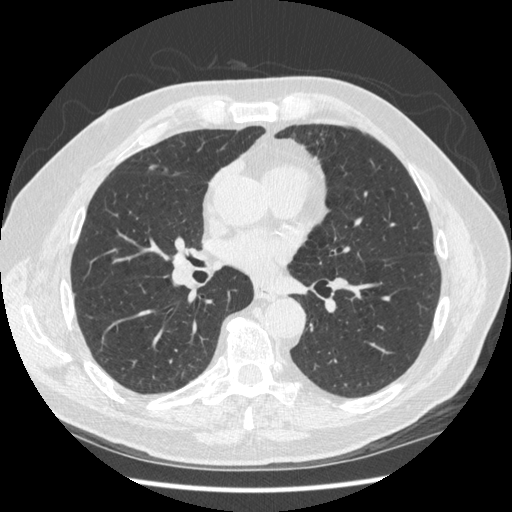
Slice 227/477 of a chest CT, counting up from the lowest; image width 360 mm, slice thickness 1.25 mm. Pulmonary nodule at left=148, top=164, right=159, bottom=170 (box = the union of the readers' outlines on this slice), outlined by two of the four readers; longest diameter on this slice 7.3 mm on average over the two outlines (6.0–8.5 mm). The readers' prevailing ratings and who disagreed, for the whole nodule: texture 5/5 (solid), both readers agreeing; margin split among the readers: 4/5 (one), 5/5 (circumscribed) (one); sphericity split among the readers: 2/5 (one), 5/5 (round) (one); calcification absent, both readers agreeing; internal structure soft tissue from both readers; subtlety 3/5 from both readers; malignancy likelihood split among the readers: 2/5 (one), 3/5 (one). Scale key (1–5): texture non-solid→solid, margin indistinct→circumscribed, sphericity linear→round, subtlety extremely subtle→obvious, malignancy likelihood highly unlikely→highly suspicious of cancer. Box edges are in pixels from the top-left corner of the image.
Acquired at 120 kVp and reconstructed with the STANDARD kernel.